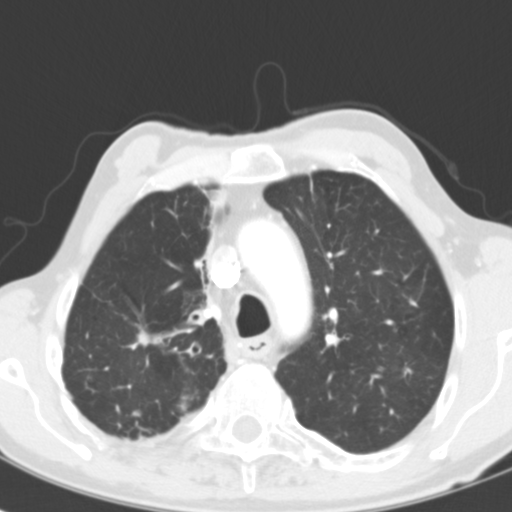
Axial chest CT slice 85 of 116 (counted from the lowest slice); 3.00 mm thick, image width 280 mm. Pulmonary nodule outlined by one of the four readers; box left=133, top=411, right=140, bottom=416 (that reader's outline on this slice); longest diameter on this slice 4.4 mm. That reader's ratings, for the whole nodule: texture 5/5 (solid); margin 4/5; sphericity 3/5 (ovoid); calcification absent; internal structure soft tissue; subtlety 3/5; malignancy likelihood 3/5. Scale key (1–5): texture non-solid→solid, margin indistinct→circumscribed, sphericity linear→round, subtlety extremely subtle→obvious, malignancy likelihood highly unlikely→highly suspicious of cancer. Box edges are in pixels from the top-left corner of the image.
Tube voltage 120 kVp; convolution kernel B31f.